One axial slice (96 of 154, counting up from the lowest) of a chest CT acquired at 120 kVp with the STANDARD kernel; the image is 340 mm wide and the slice is 2.50 mm thick.
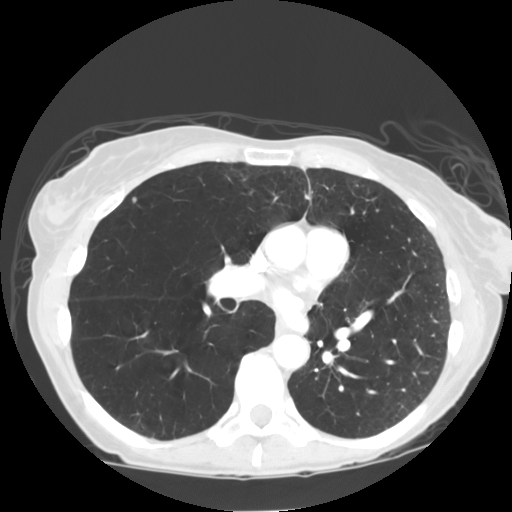
Pulmonary nodule outlined by two of the four readers; box left=132, top=197, right=137, bottom=204 (the union of the readers' outlines on this slice); the two outlines give a longest diameter on this slice between 4.5 and 4.8 mm. Ratings across the readers, for the whole nodule: texture 5/5 (solid) from both readers; margin 5/5 (circumscribed) from both readers; sphericity from 4/5 to 5/5 (round) across the two readers; calcification absent, both readers agreeing; internal structure soft tissue, both readers agreeing; subtlety 3/5, both readers agreeing; malignancy likelihood rated between 2 and 3 out of 5 by the two readers. Scale key (1–5): texture non-solid→solid, margin indistinct→circumscribed, sphericity linear→round, subtlety extremely subtle→obvious, malignancy likelihood highly unlikely→highly suspicious of cancer. Box edges are in pixels from the top-left corner of the image.